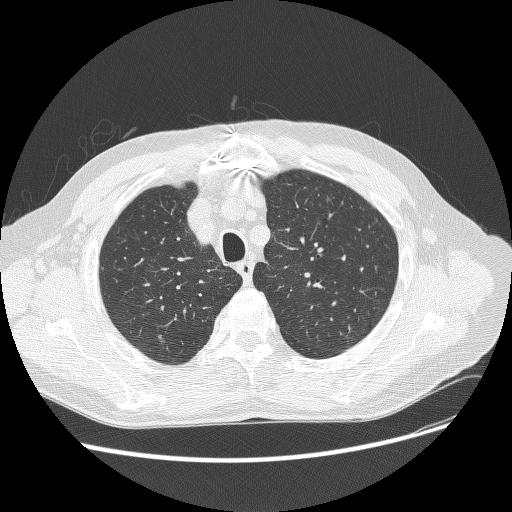
One axial slice (218 of 268, counting up from the lowest) of a chest CT acquired at 120 kVp with the BONE kernel; the image is 380 mm wide and the slice is 1.25 mm thick.
Pulmonary nodule at left=158, top=335, right=166, bottom=343 (box = that reader's outline on this slice), outlined by one of the four readers; longest diameter on this slice 7.9 mm. Ratings by that reader, for the whole nodule: texture 1/5 (non-solid); margin 2/5; sphericity 2/5; calcification absent; internal structure soft tissue; subtlety 1/5; malignancy likelihood 3/5. Scale key (1–5): texture non-solid→solid, margin indistinct→circumscribed, sphericity linear→round, subtlety extremely subtle→obvious, malignancy likelihood highly unlikely→highly suspicious of cancer. Box edges are in pixels from the top-left corner of the image.